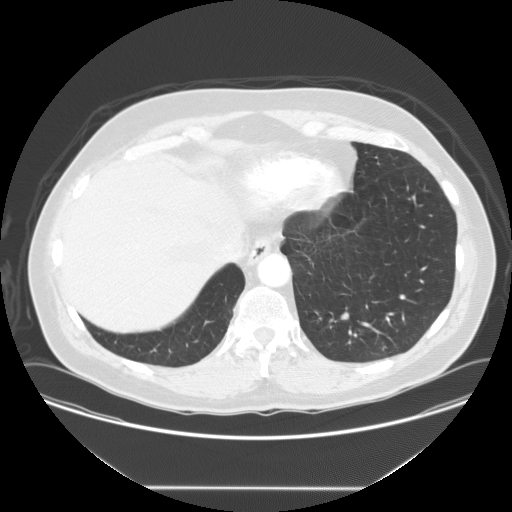
Axial chest CT slice 42 of 145 (counted from the lowest slice); tube voltage 120 kVp, convolution kernel STANDARD; slices 2.50 mm thick, image width 420 mm.
Pulmonary nodule outlined by three of the four readers; box left=340, top=311, right=350, bottom=321 (the union of the readers' outlines on this slice); median longest diameter on this slice 8.7 mm (readers' outlines 7.1–10.0 mm). Ratings, median across the readers with their spread, for the whole nodule: texture 5/5 (solid) from all three readers; median margin 4/5 (readers ranged 3/5 to 4/5); median sphericity 3/5 (ovoid) (readers ranged 3/5 (ovoid) to 4/5); calcification absent from all three readers; internal structure soft tissue from all three readers; subtlety 3/5 at the median of three readers, spread 3–4; median malignancy likelihood 3/5 (readers ranged 2–4). Scale key (1–5): texture non-solid→solid, margin indistinct→circumscribed, sphericity linear→round, subtlety extremely subtle→obvious, malignancy likelihood highly unlikely→highly suspicious of cancer. Box edges are in pixels from the top-left corner of the image.